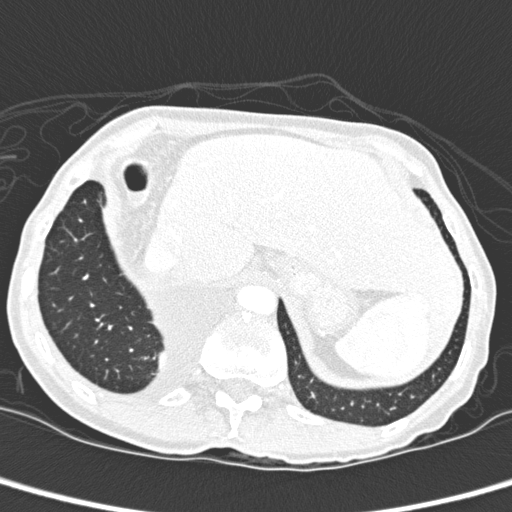
Axial chest CT slice 33 of 280 (counted from the lowest slice); 1.00 mm thick, image width 289 mm. Pulmonary nodule, outlined by two of the four readers. Box on this slice left=159, top=352, right=166, bottom=371, the union of the readers' outlines on this slice; median longest diameter on this slice 10.1 mm (readers' outlines 9.2–11.0 mm). Ratings, median across the readers with their spread, for the whole nodule: texture 5/5 (solid) from both readers; margin 4/5, both readers agreeing; sphericity 3/5 (ovoid), both readers agreeing; calcification absent from both readers; internal structure soft tissue, both readers agreeing; subtlety 5/5 from both readers; malignancy likelihood 2.5/5 at the median of two readers, spread 2–3. Scale key (1–5): texture non-solid→solid, margin indistinct→circumscribed, sphericity linear→round, subtlety extremely subtle→obvious, malignancy likelihood highly unlikely→highly suspicious of cancer. Box edges are in pixels from the top-left corner of the image.
Scan settings: 120 kVp, D reconstruction kernel.